One axial slice (99 of 116, counting up from the lowest) of a chest CT acquired at 130 kVp with the B31s kernel; the image is 342 mm wide and the slice is 3.00 mm thick.
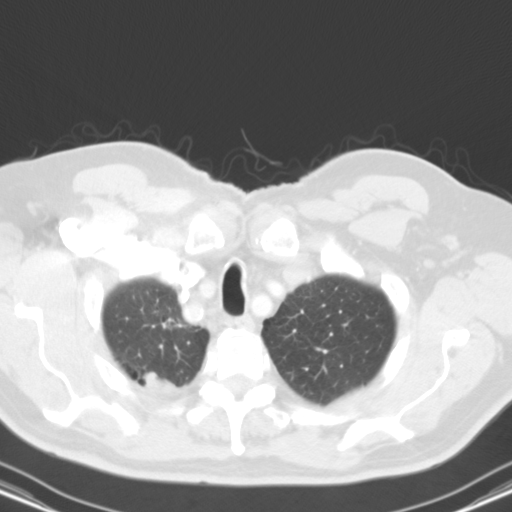
Pulmonary nodule, outlined by three of the four readers. Box on this slice left=140, top=371, right=185, bottom=395, the union of the readers' outlines on this slice; median longest diameter on this slice 26.9 mm (readers' outlines 22.0–29.8 mm). Ratings, median across the readers with their spread, for the whole nodule: texture 5/5 (solid) from all three readers; margin 4/5, all three readers agreeing; median sphericity 3/5 (ovoid) (readers ranged 2/5 to 4/5); calcification absent from all three readers; internal structure soft tissue from all three readers; subtlety 5/5, all three readers agreeing; malignancy likelihood 5/5, all three readers agreeing. Scale key (1–5): texture non-solid→solid, margin indistinct→circumscribed, sphericity linear→round, subtlety extremely subtle→obvious, malignancy likelihood highly unlikely→highly suspicious of cancer. Box edges are in pixels from the top-left corner of the image.